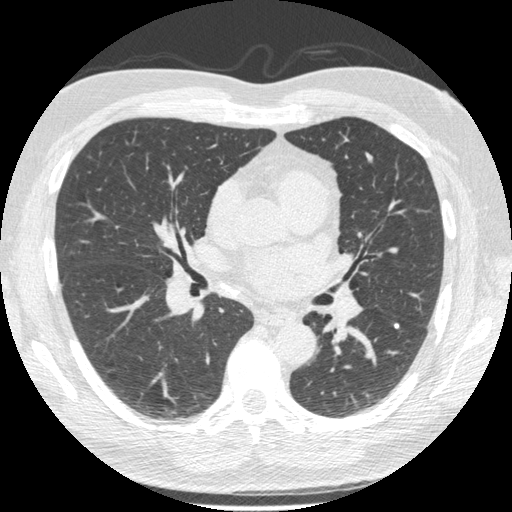
Chest CT, axial plane, 120 kVp, kernel STANDARD. Slice 301/557 from the bottom of the scan; thickness 1.25 mm; image width 360 mm.
Pulmonary nodule, outlined by all four readers. Box on this slice left=394, top=323, right=400, bottom=329, the union of the readers' outlines on this slice; the four outlines give a longest diameter on this slice between 4.1 and 4.7 mm. Ratings across the readers, for the whole nodule: texture 5/5 (solid), all four readers agreeing; margin from 4/5 to 5/5 (circumscribed) across the four readers; sphericity from 2/5 to 5/5 (round) across the four readers; calcification split among the readers: non-central calcification (two), solid calcification (two); internal structure soft tissue, all four readers agreeing; subtlety 3–5/5 (the readers disagree); malignancy likelihood rated between 1 and 2 out of 5 by the four readers. Scale key (1–5): texture non-solid→solid, margin indistinct→circumscribed, sphericity linear→round, subtlety extremely subtle→obvious, malignancy likelihood highly unlikely→highly suspicious of cancer. Box edges are in pixels from the top-left corner of the image.